One axial slice (206 of 276, counting up from the lowest) of a chest CT acquired at 120 kVp with the D kernel; the image is 316 mm wide and the slice is 2.00 mm thick.
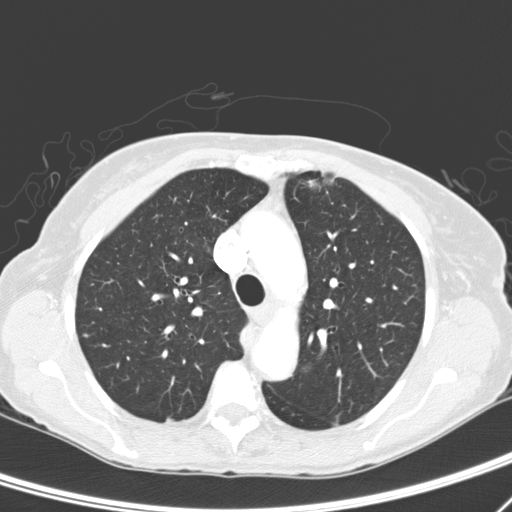
Pulmonary nodule at left=303, top=173, right=334, bottom=189 (box = the union of the readers' outlines on this slice), outlined by three of the four readers, two of them on this slice; longest diameter on this slice 12.1 mm on average over the two outlines (4.5–19.6 mm). The readers' prevailing ratings and who disagreed, for the whole nodule: most readers (two of three) put texture at 4/5, others 5/5 (solid) (one); margin 2/5 by two of three readers; the rest gave 4/5 (one); sphericity 3/5 (ovoid) by two of three readers; the rest gave 4/5 (one); calcification absent, all three readers agreeing; internal structure soft tissue from all three readers; subtlety 5/5 from all three readers; malignancy likelihood 5/5, all three readers agreeing. Scale key (1–5): texture non-solid→solid, margin indistinct→circumscribed, sphericity linear→round, subtlety extremely subtle→obvious, malignancy likelihood highly unlikely→highly suspicious of cancer. Box edges are in pixels from the top-left corner of the image.